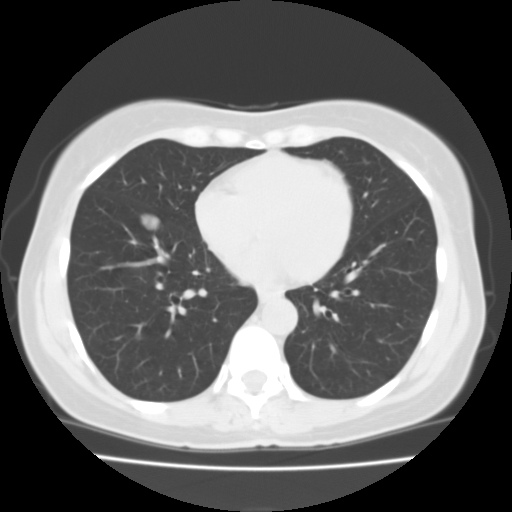
Axial chest CT slice 40 of 105 (counted from the lowest slice); tube voltage 135 kVp, convolution kernel FC01; slices 3.00 mm thick, image width 330 mm.
Pulmonary nodule outlined by all four readers; box left=140, top=213, right=161, bottom=231 (the union of the readers' outlines on this slice); median longest diameter on this slice 14.5 mm (readers' outlines 13.0–15.2 mm). Ratings, median across the readers with their spread, for the whole nodule: texture 5/5 (solid) from all four readers; median margin 4.5/5 (readers ranged 3/5 to 5/5 (circumscribed)); sphericity 5/5 (round) at the median of four readers, spread 4/5 to 5/5 (round); calcification absent, all four readers agreeing; internal structure soft tissue from all four readers; median subtlety 5/5 (readers ranged 3–5); malignancy likelihood 4/5 at the median of four readers, spread 2–5. Scale key (1–5): texture non-solid→solid, margin indistinct→circumscribed, sphericity linear→round, subtlety extremely subtle→obvious, malignancy likelihood highly unlikely→highly suspicious of cancer. Box edges are in pixels from the top-left corner of the image.